Axial slice 304 of 536 of a chest CT (slice 1 is the lowest), reconstructed with the B30f kernel at 120 kVp; 0.75 mm slice thickness and 336 mm image width.
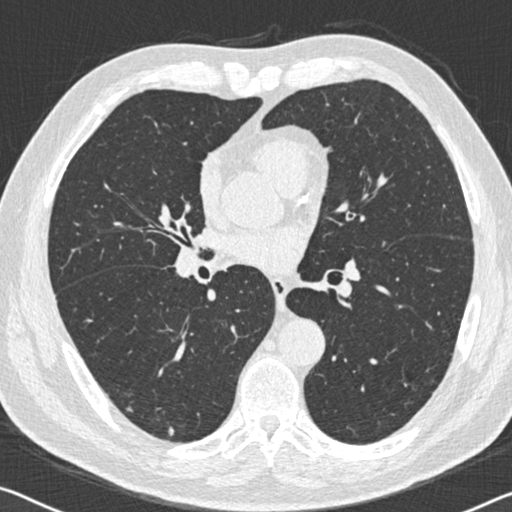
Pulmonary nodule, outlined by three of the four readers. Box on this slice left=168, top=426, right=175, bottom=437, the union of the readers' outlines on this slice; longest diameter on this slice 6.4 mm on average over the three outlines (4.4–7.3 mm). Ratings, by the readers' most common answer with dissent counted, for the whole nodule: most readers (two of three) put texture at 5/5 (solid), others 4/5 (one); margin 4/5 from all three readers; most readers (two of three) put sphericity at 3/5 (ovoid), others 4/5 (one); calcification absent by two of three readers, non-central calcification (one); internal structure soft tissue, all three readers agreeing; subtlety split among the readers: 3/5 (one), 4/5 (one), 5/5 (one); malignancy likelihood 2/5 by two of three readers; the rest gave 3/5 (one). Scale key (1–5): texture non-solid→solid, margin indistinct→circumscribed, sphericity linear→round, subtlety extremely subtle→obvious, malignancy likelihood highly unlikely→highly suspicious of cancer. Box edges are in pixels from the top-left corner of the image.